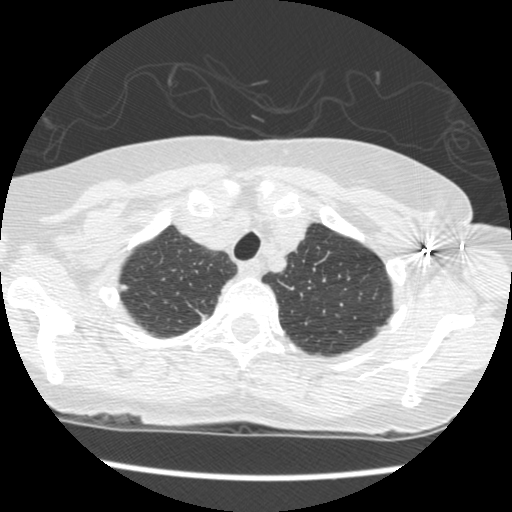
Chest CT, axial plane, 120 kVp, kernel STANDARD. Slice 401/461 from the bottom of the scan; thickness 1.25 mm; image width 300 mm.
Pulmonary nodule, outlined by one of the four readers. Box on this slice left=120, top=284, right=129, bottom=290, that reader's outline on this slice; longest diameter on this slice 6.3 mm. Ratings by that reader, for the whole nodule: texture 5/5 (solid); margin 5/5 (circumscribed); sphericity 4/5; calcification absent; internal structure soft tissue; subtlety 5/5; malignancy likelihood 4/5. Scale key (1–5): texture non-solid→solid, margin indistinct→circumscribed, sphericity linear→round, subtlety extremely subtle→obvious, malignancy likelihood highly unlikely→highly suspicious of cancer. Box edges are in pixels from the top-left corner of the image.